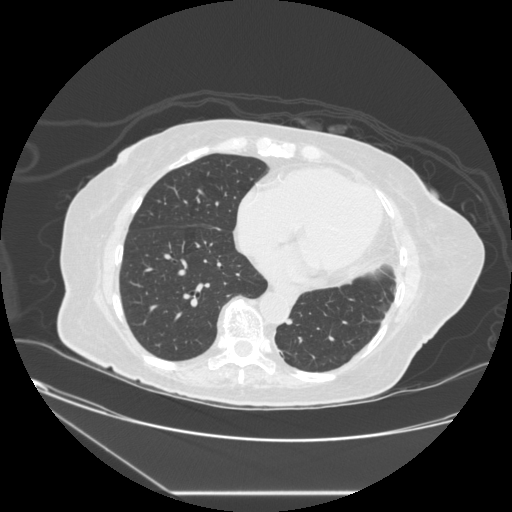
Chest CT, axial plane, 120 kVp, kernel STANDARD. Slice 112/241 from the bottom of the scan; thickness 1.25 mm; image width 396 mm.
This slice carries no reader outline of a nodule 3 mm or larger.